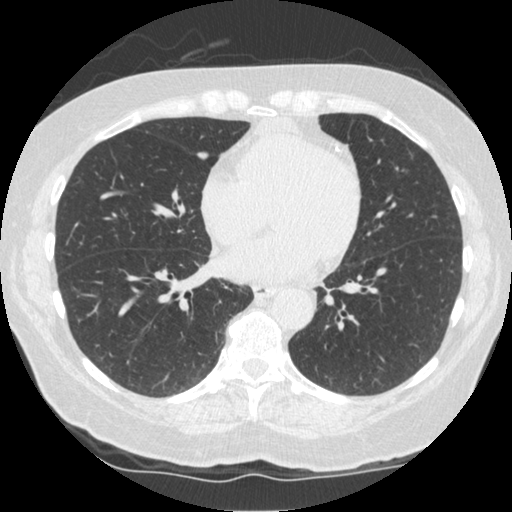
Axial chest CT slice 200 of 519 (counted from the lowest slice); 1.25 mm thick, image width 330 mm. Pulmonary nodule at left=194, top=152, right=209, bottom=161 (box = the union of the readers' outlines on this slice), outlined by all four readers; the four outlines give a longest diameter on this slice between 7.5 and 10.0 mm. Ratings across the readers, for the whole nodule: texture 5/5 (solid), all four readers agreeing; margin from 4/5 to 5/5 (circumscribed) across the four readers; sphericity 3/5 (ovoid), all four readers agreeing; calcification absent from all four readers; internal structure soft tissue, all four readers agreeing; subtlety 4–5/5 (the readers disagree); malignancy likelihood from 2/5 to 4/5 across the four readers. Scale key (1–5): texture non-solid→solid, margin indistinct→circumscribed, sphericity linear→round, subtlety extremely subtle→obvious, malignancy likelihood highly unlikely→highly suspicious of cancer. Box edges are in pixels from the top-left corner of the image.
Tube voltage 120 kVp; convolution kernel STANDARD.